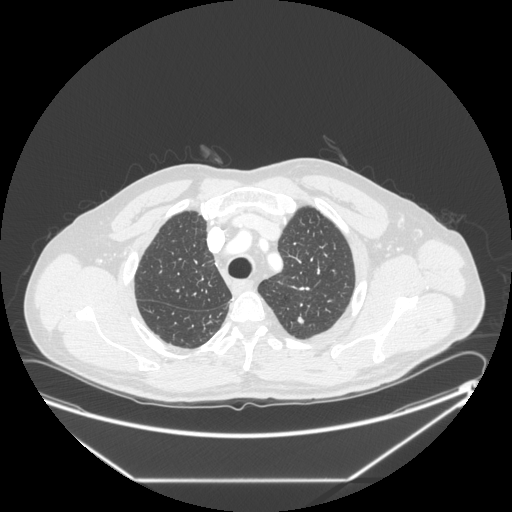
Chest CT, axial plane, 120 kVp, kernel STANDARD. Slice 210/277 from the bottom of the scan; thickness 1.25 mm; image width 450 mm.
Pulmonary nodule, outlined by all four readers. Box on this slice left=297, top=313, right=305, bottom=325, the union of the readers' outlines on this slice; median longest diameter on this slice 8.4 mm (readers' outlines 8.1–10.9 mm). Ratings, median across the readers with their spread, for the whole nodule: texture 5/5 (solid), all four readers agreeing; margin 4.5/5 at the median of four readers, spread 4/5 to 5/5 (circumscribed); median sphericity 3/5 (ovoid) (readers ranged 3/5 (ovoid) to 4/5); calcification absent, all four readers agreeing; internal structure soft tissue, all four readers agreeing; median subtlety 4.5/5 (readers ranged 2–5); malignancy likelihood 3.5/5 at the median of four readers, spread 2–4. Scale key (1–5): texture non-solid→solid, margin indistinct→circumscribed, sphericity linear→round, subtlety extremely subtle→obvious, malignancy likelihood highly unlikely→highly suspicious of cancer. Box edges are in pixels from the top-left corner of the image.